Axial chest CT slice 121 of 350 (counted from the lowest slice); tube voltage 120 kVp, convolution kernel C; slices 1.50 mm thick, image width 371 mm.
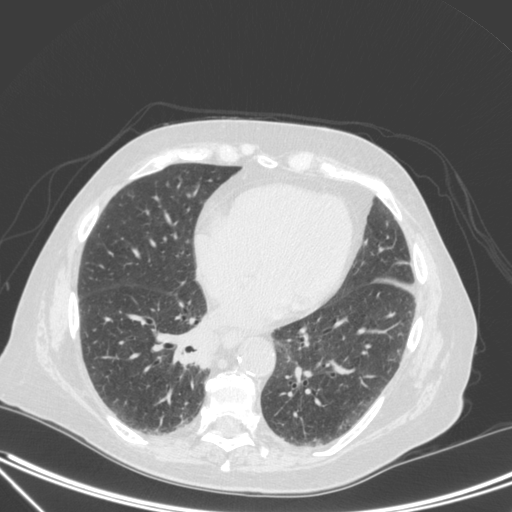
Pulmonary nodule outlined by one of the four readers; box left=194, top=333, right=221, bottom=368 (that reader's outline on this slice); longest diameter on this slice 29.1 mm. That reader's ratings, for the whole nodule: texture 5/5 (solid); margin 3/5; sphericity 3/5 (ovoid); calcification absent; internal structure soft tissue; subtlety 5/5; malignancy likelihood 4/5. Scale key (1–5): texture non-solid→solid, margin indistinct→circumscribed, sphericity linear→round, subtlety extremely subtle→obvious, malignancy likelihood highly unlikely→highly suspicious of cancer. Box edges are in pixels from the top-left corner of the image.